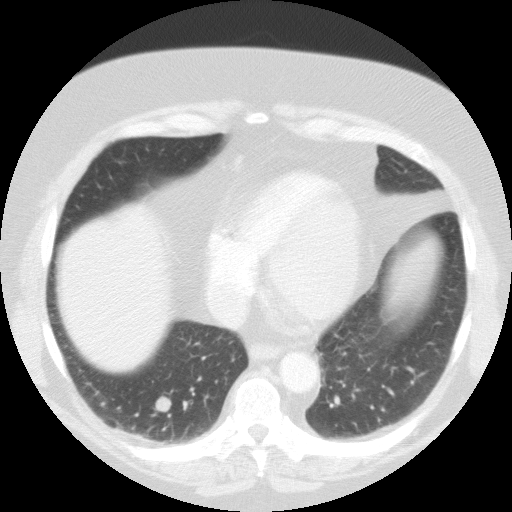
Axial slice 45 of 111 of a chest CT (slice 1 is the lowest), reconstructed with the FC01 kernel at 135 kVp; 3.00 mm slice thickness and 385 mm image width.
Pulmonary nodule, outlined by all four readers. Box on this slice left=154, top=396, right=172, bottom=412, the union of the readers' outlines on this slice; the four outlines give a longest diameter on this slice between 12.8 and 14.0 mm. Ratings across the readers, for the whole nodule: texture 5/5 (solid) from all four readers; margin 5/5 (circumscribed), all four readers agreeing; sphericity 5/5 (round) from all four readers; calcification absent from all four readers; internal structure soft tissue, all four readers agreeing; subtlety from 3/5 to 5/5 across the four readers; malignancy likelihood 2–5/5 (the readers disagree). Scale key (1–5): texture non-solid→solid, margin indistinct→circumscribed, sphericity linear→round, subtlety extremely subtle→obvious, malignancy likelihood highly unlikely→highly suspicious of cancer. Box edges are in pixels from the top-left corner of the image.